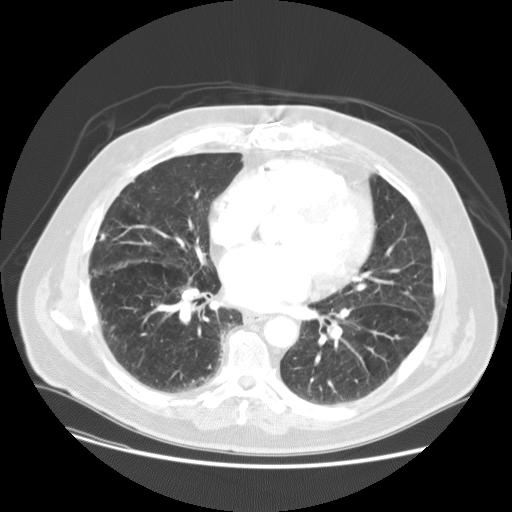
One axial slice (70 of 133, counting up from the lowest) of a chest CT acquired at 120 kVp with the STANDARD kernel; the image is 400 mm wide and the slice is 2.50 mm thick.
None of the four readers outlined a nodule of 3 mm or more on this slice.